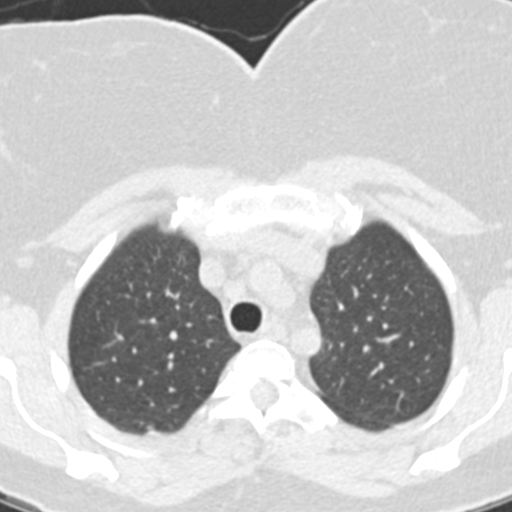
Chest CT, axial plane, 130 kVp, kernel B20s. Slice 157/331 from the bottom of the scan; thickness 1.25 mm; image width 254 mm.
Pulmonary nodule outlined by all four readers, two of them on this slice; box left=145, top=424, right=155, bottom=432 (the union of the readers' outlines on this slice); longest diameter on this slice 4.6–5.2 mm across the two outlines. Ratings across the readers, for the whole nodule: texture 5/5 (solid) from all four readers; margin 5/5 (circumscribed) from all four readers; sphericity from 4/5 to 5/5 (round) across the four readers; calcification: solid calcification (three), central calcification (one); internal structure soft tissue, all four readers agreeing; subtlety 4–5/5 (the readers disagree); malignancy likelihood 1/5 from all four readers. Scale key (1–5): texture non-solid→solid, margin indistinct→circumscribed, sphericity linear→round, subtlety extremely subtle→obvious, malignancy likelihood highly unlikely→highly suspicious of cancer. Box edges are in pixels from the top-left corner of the image.